Axial chest CT slice 155 of 244 (counted from the lowest slice); tube voltage 120 kVp, convolution kernel BONE; slices 1.25 mm thick, image width 373 mm.
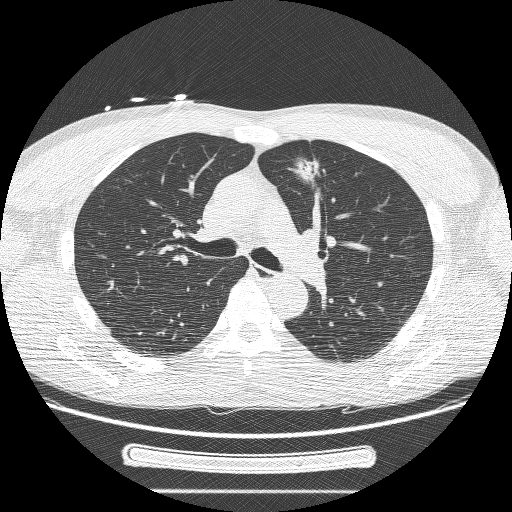
Pulmonary nodule at left=285, top=156, right=322, bottom=188 (box = the union of the readers' outlines on this slice), outlined by three of the four readers; median longest diameter on this slice 26.7 mm (readers' outlines 19.4–27.6 mm). Median ratings and the readers' spread, for the whole nodule: texture 5/5 (solid) at the median of three readers, spread 3/5 (part-solid) to 5/5 (solid); margin 2/5 at the median of three readers, spread 1/5 (indistinct) to 3/5; median sphericity 3/5 (ovoid) (readers ranged 2/5 to 4/5); calcification absent from all three readers; internal structure soft tissue from all three readers; subtlety 5/5, all three readers agreeing; median malignancy likelihood 5/5 (readers ranged 3–5). Scale key (1–5): texture non-solid→solid, margin indistinct→circumscribed, sphericity linear→round, subtlety extremely subtle→obvious, malignancy likelihood highly unlikely→highly suspicious of cancer. Box edges are in pixels from the top-left corner of the image.